One axial slice (63 of 208, counting up from the lowest) of a chest CT acquired at 120 kVp with the BONE kernel; the image is 370 mm wide and the slice is 1.25 mm thick.
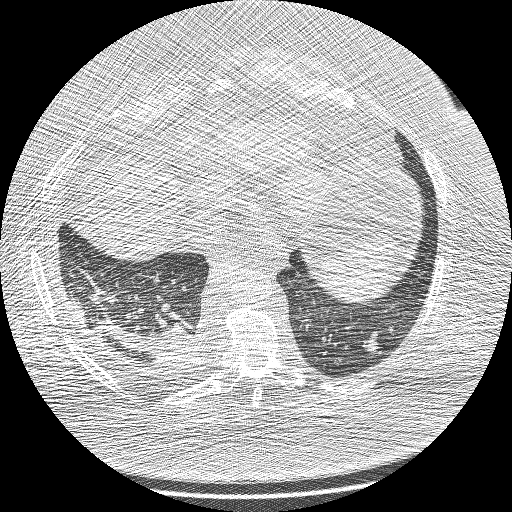
Pulmonary nodule, outlined by all four readers, three of them on this slice. Box on this slice left=362, top=331, right=382, bottom=354, the union of the readers' outlines on this slice; median longest diameter on this slice 17.2 mm (readers' outlines 11.7–17.8 mm). Median ratings and the readers' spread, for the whole nodule: texture 5/5 (solid), all four readers agreeing; margin 4/5, all four readers agreeing; sphericity 4.5/5 at the median of four readers, spread 3/5 (ovoid) to 5/5 (round); calcification: absent (three), central calcification (one); internal structure soft tissue, all four readers agreeing; subtlety 4.5/5 at the median of four readers, spread 3–5; malignancy likelihood 3.5/5 at the median of four readers, spread 1–5. Scale key (1–5): texture non-solid→solid, margin indistinct→circumscribed, sphericity linear→round, subtlety extremely subtle→obvious, malignancy likelihood highly unlikely→highly suspicious of cancer. Box edges are in pixels from the top-left corner of the image.